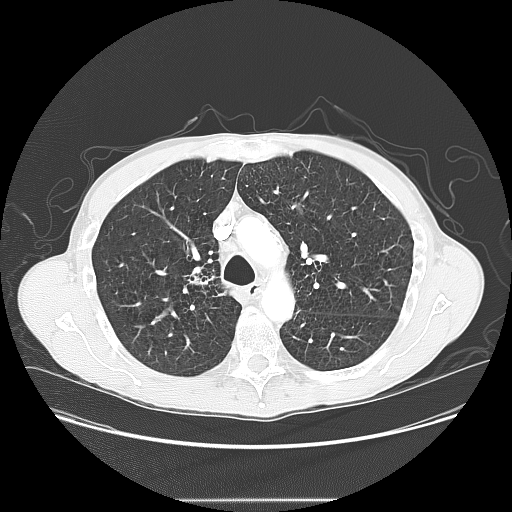
Axial chest CT slice 103 of 145 (counted from the lowest slice); 2.50 mm thick, image width 400 mm. Pulmonary nodule, outlined by all four readers, two of them on this slice. Box on this slice left=182, top=267, right=214, bottom=294, the union of the readers' outlines on this slice; longest diameter on this slice 18.0–28.0 mm across the two outlines. The readers' ratings, as ranges where they differ, for the whole nodule: texture from 4/5 to 5/5 (solid) across the four readers; margin from 2/5 to 4/5 across the four readers; sphericity from 3/5 (ovoid) to 5/5 (round) across the four readers; calcification absent from all four readers; internal structure soft tissue, all four readers agreeing; subtlety 5/5, all four readers agreeing; malignancy likelihood rated between 4 and 5 out of 5 by the four readers. Scale key (1–5): texture non-solid→solid, margin indistinct→circumscribed, sphericity linear→round, subtlety extremely subtle→obvious, malignancy likelihood highly unlikely→highly suspicious of cancer. Box edges are in pixels from the top-left corner of the image.
Tube voltage 120 kVp; convolution kernel LUNG.